One axial slice (109 of 186, counting up from the lowest) of a chest CT acquired at 120 kVp with the B30f kernel; the image is 300 mm wide and the slice is 2.00 mm thick.
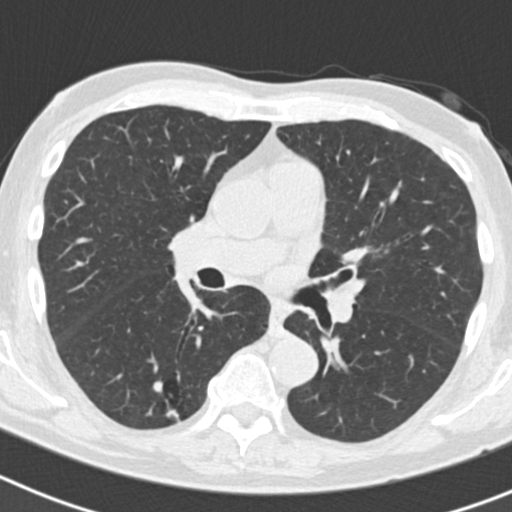
Two pulmonary nodules are outlined on this slice; from the image's left to its right: (1) Pulmonary nodule, outlined by all four readers. Box on this slice left=150, top=381, right=163, bottom=396, the union of the readers' outlines on this slice; median longest diameter on this slice 7.8 mm (readers' outlines 6.7–10.1 mm). Median ratings and the readers' spread, for the whole nodule: median texture 5/5 (solid) (readers ranged 4/5 to 5/5 (solid)); margin 4/5 at the median of four readers, spread 3/5 to 5/5 (circumscribed); sphericity 4/5, all four readers agreeing; calcification absent from all four readers; internal structure soft tissue from all four readers; subtlety 3.5/5 at the median of four readers, spread 2–5; median malignancy likelihood 3/5 (readers ranged 2–5). (2) Pulmonary nodule outlined by three of the four readers, two of them on this slice; box left=168, top=410, right=177, bottom=417 (the union of the readers' outlines on this slice); the two outlines give a longest diameter on this slice between 5.8 and 6.0 mm. The readers' ratings, as ranges where they differ, for the whole nodule: texture from 4/5 to 5/5 (solid) across the three readers; margin from 3/5 to 4/5 across the three readers; sphericity from 2/5 to 4/5 across the three readers; calcification absent, all three readers agreeing; internal structure soft tissue from all three readers; subtlety rated between 4 and 5 out of 5 by the three readers; malignancy likelihood rated between 3 and 5 out of 5 by the three readers. Scale key (1–5): texture non-solid→solid, margin indistinct→circumscribed, sphericity linear→round, subtlety extremely subtle→obvious, malignancy likelihood highly unlikely→highly suspicious of cancer. Box edges are in pixels from the top-left corner of the image.